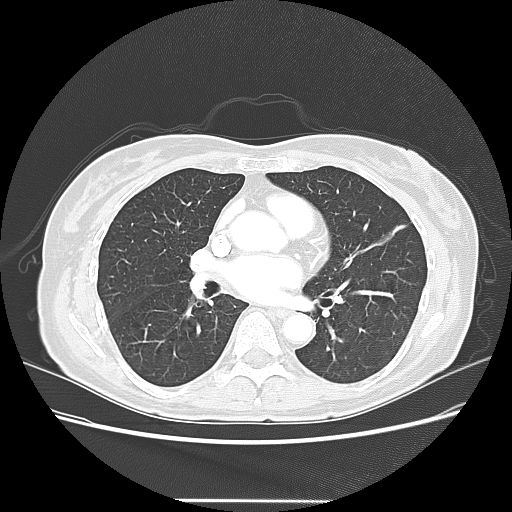
Chest CT, axial plane, 120 kVp, kernel LUNG. Slice 71/133 from the bottom of the scan; thickness 2.50 mm; image width 360 mm.
The readers outlined no nodule of 3 mm or more on this slice.